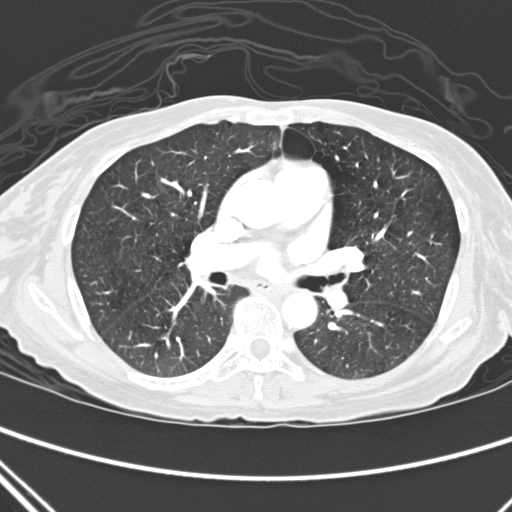
Axial slice 142 of 280 of a chest CT (slice 1 is the lowest), reconstructed with the D kernel at 120 kVp; 2.00 mm slice thickness and 321 mm image width.
The readers outlined no nodule of 3 mm or more on this slice.